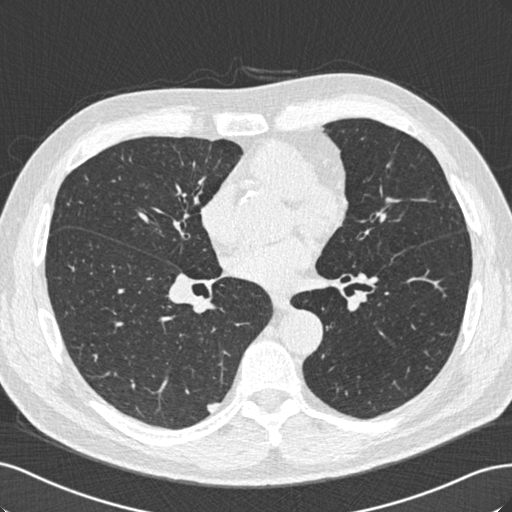
Chest CT, axial plane, 120 kVp, kernel B30f. Slice 296/529 from the bottom of the scan; thickness 0.75 mm; image width 360 mm.
Pulmonary nodule outlined by all four readers; box left=207, top=403, right=219, bottom=412 (the union of the readers' outlines on this slice); median longest diameter on this slice 8.6 mm (readers' outlines 8.2–9.4 mm). Ratings, median across the readers with their spread, for the whole nodule: texture 5/5 (solid) from all four readers; margin 5/5 (circumscribed) at the median of four readers, spread 4/5 to 5/5 (circumscribed); median sphericity 4.5/5 (readers ranged 3/5 (ovoid) to 5/5 (round)); calcification absent from all four readers; internal structure soft tissue, all four readers agreeing; median subtlety 4.5/5 (readers ranged 3–5); median malignancy likelihood 3/5 (readers ranged 2–5). Scale key (1–5): texture non-solid→solid, margin indistinct→circumscribed, sphericity linear→round, subtlety extremely subtle→obvious, malignancy likelihood highly unlikely→highly suspicious of cancer. Box edges are in pixels from the top-left corner of the image.